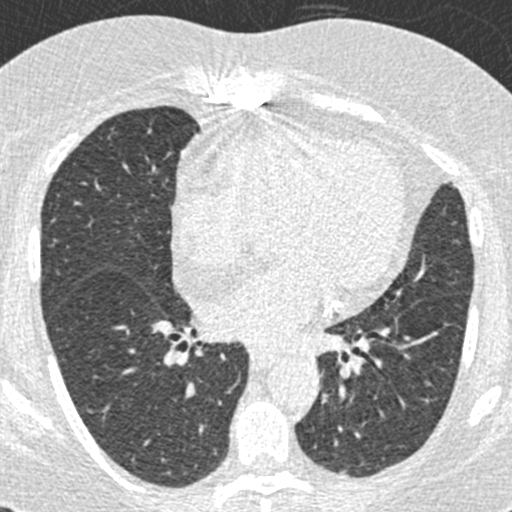
Axial chest CT slice 236 of 423 (counted from the lowest slice); tube voltage 120 kVp, convolution kernel B30f; slices 0.75 mm thick, image width 266 mm.
Pulmonary nodule, outlined by one of the four readers. Box on this slice left=338, top=468, right=347, bottom=474, that reader's outline on this slice; longest diameter on this slice 5.3 mm. Ratings by that reader, for the whole nodule: texture 3/5 (part-solid); margin 3/5; sphericity 3/5 (ovoid); calcification absent; internal structure soft tissue; subtlety 5/5; malignancy likelihood 3/5. Scale key (1–5): texture non-solid→solid, margin indistinct→circumscribed, sphericity linear→round, subtlety extremely subtle→obvious, malignancy likelihood highly unlikely→highly suspicious of cancer. Box edges are in pixels from the top-left corner of the image.